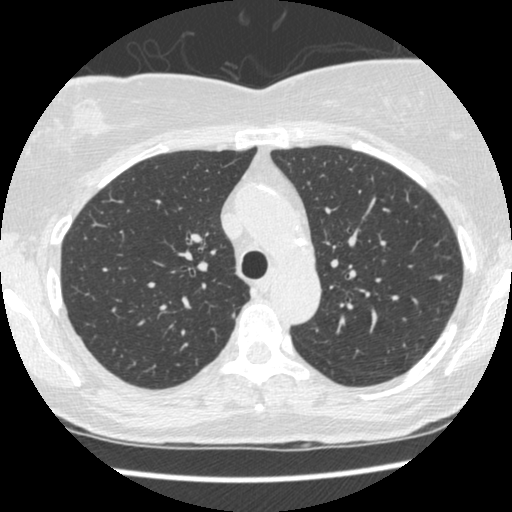
Axial chest CT slice 346 of 481 (counted from the lowest slice); tube voltage 120 kVp, convolution kernel STANDARD; slices 1.25 mm thick, image width 310 mm.
No nodule 3 mm or larger was outlined here by any reader.